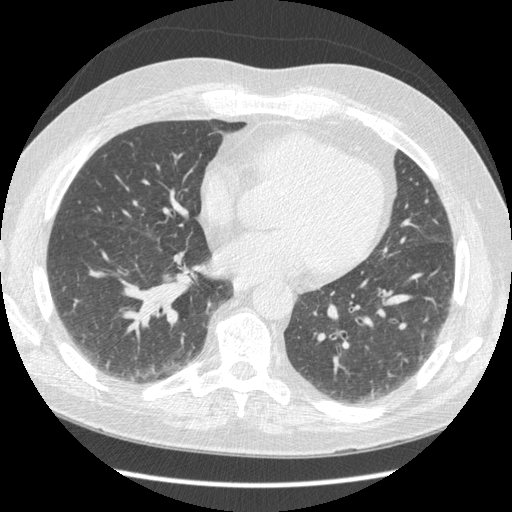
Axial slice 166 of 429 of a chest CT (slice 1 is the lowest), reconstructed with the STANDARD kernel at 120 kVp; 1.25 mm slice thickness and 360 mm image width.
Pulmonary nodule, outlined by all four readers, one of them on this slice. Box on this slice left=388, top=373, right=392, bottom=377, the one reader's outline on this slice; longest diameter on this slice 4.0 mm. Ratings across the readers, for the whole nodule: texture 5/5 (solid), all four readers agreeing; margin from 3/5 to 5/5 (circumscribed) across the four readers; sphericity from 3/5 (ovoid) to 5/5 (round) across the four readers; calcification absent from all four readers; internal structure soft tissue, all four readers agreeing; subtlety 3–5/5 (the readers disagree); malignancy likelihood 2–4/5 (the readers disagree). Scale key (1–5): texture non-solid→solid, margin indistinct→circumscribed, sphericity linear→round, subtlety extremely subtle→obvious, malignancy likelihood highly unlikely→highly suspicious of cancer. Box edges are in pixels from the top-left corner of the image.